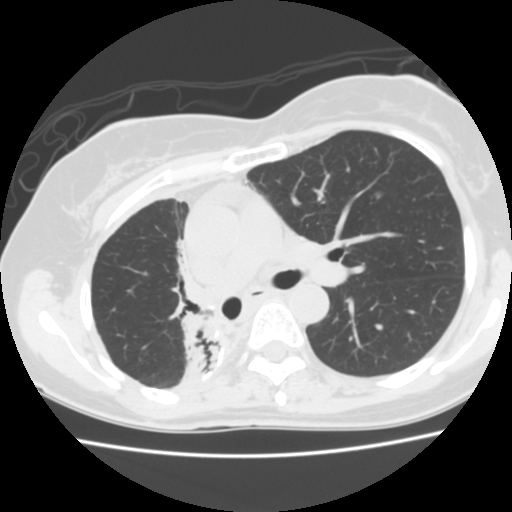
Slice 96/141 of a chest CT, counting up from the lowest; image width 300 mm, slice thickness 2.50 mm. Pulmonary nodule outlined by all four readers, three of them on this slice; box left=374, top=192, right=385, bottom=200 (the union of the readers' outlines on this slice); longest diameter on this slice 5.4 mm on average over the three outlines (3.4–6.7 mm). Ratings, by the readers' most common answer with dissent counted, for the whole nodule: texture split among the readers: 4/5 (two), 5/5 (solid) (two); margin 5/5 (circumscribed) by two of four readers; the rest gave 1/5 (indistinct) (one), 3/5 (one); sphericity 4/5 by three of four readers; the rest gave 5/5 (round) (one); calcification absent, all four readers agreeing; internal structure soft tissue from all four readers; subtlety 3/5 by two of four readers; the rest gave 4/5 (one), 5/5 (one); malignancy likelihood 3/5 by three of four readers; the rest gave 2/5 (one). Scale key (1–5): texture non-solid→solid, margin indistinct→circumscribed, sphericity linear→round, subtlety extremely subtle→obvious, malignancy likelihood highly unlikely→highly suspicious of cancer. Box edges are in pixels from the top-left corner of the image.
Scan settings: 120 kVp, STANDARD reconstruction kernel.